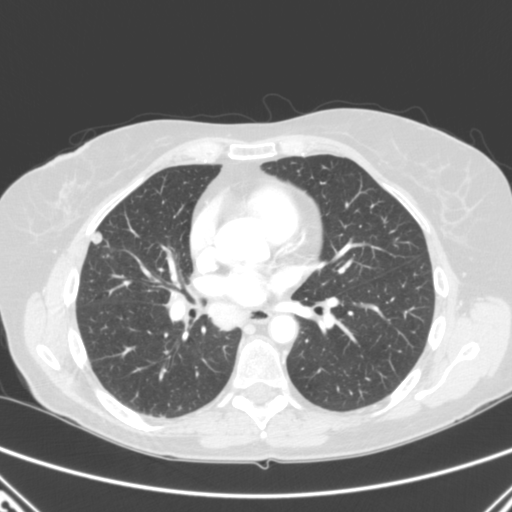
One axial slice (142 of 280, counting up from the lowest) of a chest CT acquired at 120 kVp with the B kernel; the image is 346 mm wide and the slice is 2.00 mm thick.
Pulmonary nodule at left=91, top=232, right=103, bottom=245 (box = the union of the readers' outlines on this slice), outlined by all four readers; longest diameter on this slice 8.9 mm on average over the four outlines (8.5–9.4 mm). Ratings, by the readers' most common answer with dissent counted, for the whole nodule: texture 5/5 (solid) by three of four readers; the rest gave 4/5 (one); most readers (three of four) put margin at 5/5 (circumscribed), others 4/5 (one); sphericity 4/5 by two of four readers; the rest gave 3/5 (ovoid) (one), 5/5 (round) (one); calcification absent, all four readers agreeing; internal structure soft tissue from all four readers; subtlety split among the readers: 4/5 (two), 5/5 (two); malignancy likelihood 4/5 by three of four readers; the rest gave 3/5 (one). Scale key (1–5): texture non-solid→solid, margin indistinct→circumscribed, sphericity linear→round, subtlety extremely subtle→obvious, malignancy likelihood highly unlikely→highly suspicious of cancer. Box edges are in pixels from the top-left corner of the image.